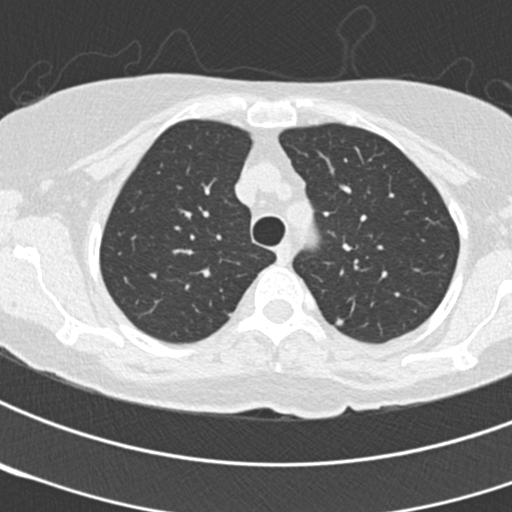
Axial chest CT slice 136 of 171 (counted from the lowest slice); tube voltage 120 kVp, convolution kernel B30f; slices 2.00 mm thick, image width 280 mm.
Pulmonary nodule outlined by two of the four readers; box left=335, top=317, right=344, bottom=325 (the union of the readers' outlines on this slice); median longest diameter on this slice 4.6 mm (readers' outlines 3.7–5.6 mm). Ratings, median across the readers with their spread, for the whole nodule: texture 5/5 (solid), both readers agreeing; margin 4.5/5 at the median of two readers, spread 4/5 to 5/5 (circumscribed); sphericity 4/5 from both readers; calcification absent, both readers agreeing; internal structure soft tissue, both readers agreeing; subtlety 4/5, both readers agreeing; malignancy likelihood 2.5/5 at the median of two readers, spread 2–3. Scale key (1–5): texture non-solid→solid, margin indistinct→circumscribed, sphericity linear→round, subtlety extremely subtle→obvious, malignancy likelihood highly unlikely→highly suspicious of cancer. Box edges are in pixels from the top-left corner of the image.